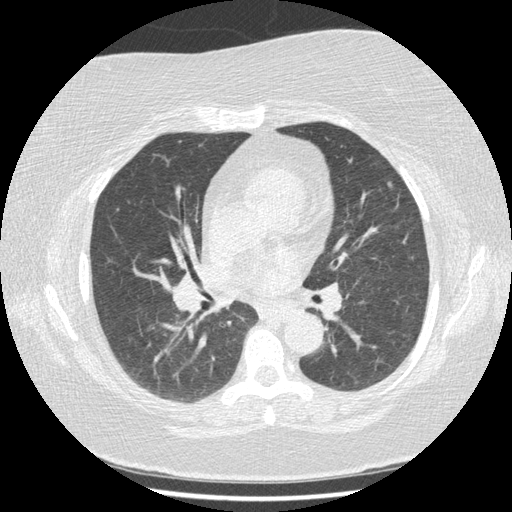
Chest CT, axial plane, 120 kVp, kernel STANDARD. Slice 238/417 from the bottom of the scan; thickness 1.25 mm; image width 360 mm.
Pulmonary nodule outlined by three of the four readers; box left=385, top=180, right=394, bottom=190 (the union of the readers' outlines on this slice); longest diameter on this slice 6.5 mm on average over the three outlines (5.4–7.0 mm). The readers' prevailing ratings and who disagreed, for the whole nodule: most readers (two of three) put texture at 5/5 (solid), others 3/5 (part-solid) (one); margin split among the readers: 2/5 (one), 3/5 (one), 4/5 (one); sphericity 4/5, all three readers agreeing; calcification absent, all three readers agreeing; internal structure soft tissue, all three readers agreeing; subtlety 4/5 by two of three readers; the rest gave 5/5 (one); most readers (two of three) put malignancy likelihood at 3/5, others 2/5 (one). Scale key (1–5): texture non-solid→solid, margin indistinct→circumscribed, sphericity linear→round, subtlety extremely subtle→obvious, malignancy likelihood highly unlikely→highly suspicious of cancer. Box edges are in pixels from the top-left corner of the image.